Chest CT, axial plane, 120 kVp, kernel STANDARD. Slice 65/154 from the bottom of the scan; thickness 2.50 mm; image width 350 mm.
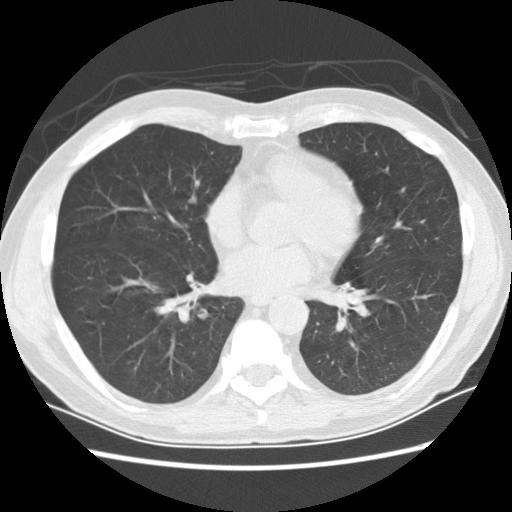
Pulmonary nodule outlined by all four readers; box left=196, top=307, right=209, bottom=320 (the union of the readers' outlines on this slice); median longest diameter on this slice 8.1 mm (readers' outlines 7.4–10.7 mm). Median ratings and the readers' spread, for the whole nodule: texture 2/5 at the median of four readers, spread 1/5 (non-solid) to 3/5 (part-solid); margin 2/5 at the median of four readers, spread 2/5 to 4/5; median sphericity 4.5/5 (readers ranged 4/5 to 5/5 (round)); calcification absent, all four readers agreeing; internal structure soft tissue, all four readers agreeing; median subtlety 3.5/5 (readers ranged 2–5); malignancy likelihood 3.5/5 at the median of four readers, spread 2–5. Scale key (1–5): texture non-solid→solid, margin indistinct→circumscribed, sphericity linear→round, subtlety extremely subtle→obvious, malignancy likelihood highly unlikely→highly suspicious of cancer. Box edges are in pixels from the top-left corner of the image.